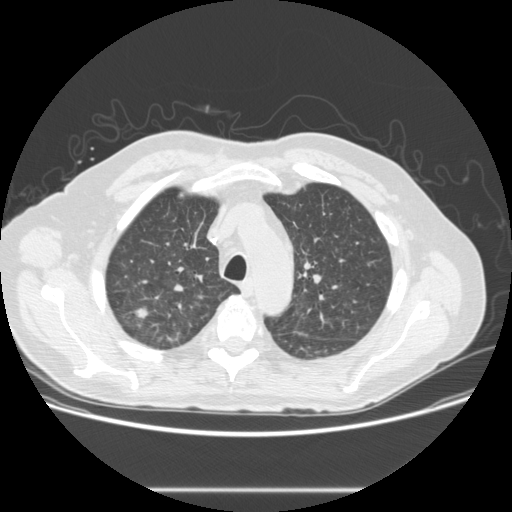
Slice 202/273 of a chest CT, counting up from the lowest; image width 379 mm, slice thickness 1.25 mm. Pulmonary nodule at left=133, top=306, right=149, bottom=319 (box = the union of the readers' outlines on this slice), outlined by all four readers; median longest diameter on this slice 10.4 mm (readers' outlines 9.4–12.1 mm). Median ratings and the readers' spread, for the whole nodule: texture 4.5/5 at the median of four readers, spread 4/5 to 5/5 (solid); median margin 3.5/5 (readers ranged 2/5 to 4/5); median sphericity 3.5/5 (readers ranged 3/5 (ovoid) to 4/5); calcification absent, all four readers agreeing; internal structure soft tissue from all four readers; median subtlety 4/5 (readers ranged 3–4); malignancy likelihood 3.5/5 at the median of four readers, spread 3–5. Scale key (1–5): texture non-solid→solid, margin indistinct→circumscribed, sphericity linear→round, subtlety extremely subtle→obvious, malignancy likelihood highly unlikely→highly suspicious of cancer. Box edges are in pixels from the top-left corner of the image.
Scan settings: 120 kVp, STANDARD reconstruction kernel.